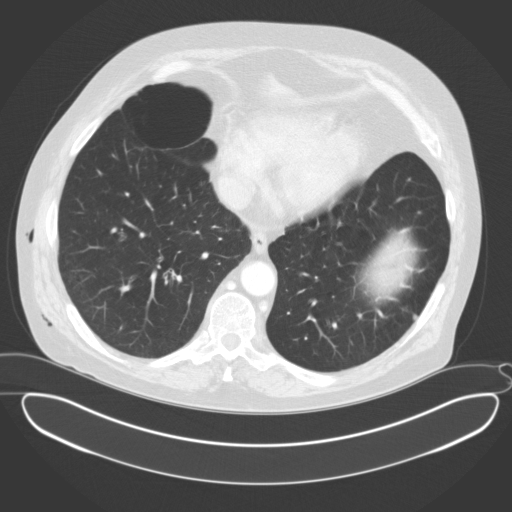
One axial slice (77 of 153, counting up from the lowest) of a chest CT acquired at 120 kVp with the B31f kernel; the image is 428 mm wide and the slice is 3.00 mm thick.
Pulmonary nodule outlined by three of the four readers; box left=413, top=314, right=418, bottom=321 (the union of the readers' outlines on this slice); longest diameter on this slice 5.8 mm on average over the three outlines (5.3–6.4 mm). Ratings, by the readers' most common answer with dissent counted, for the whole nodule: most readers (two of three) put texture at 5/5 (solid), others 4/5 (one); margin 3/5 by two of three readers; the rest gave 4/5 (one); most readers (two of three) put sphericity at 4/5, others 2/5 (one); calcification absent, all three readers agreeing; internal structure soft tissue from all three readers; subtlety 5/5 by two of three readers; the rest gave 4/5 (one); malignancy likelihood 3/5 by two of three readers; the rest gave 2/5 (one). Scale key (1–5): texture non-solid→solid, margin indistinct→circumscribed, sphericity linear→round, subtlety extremely subtle→obvious, malignancy likelihood highly unlikely→highly suspicious of cancer. Box edges are in pixels from the top-left corner of the image.